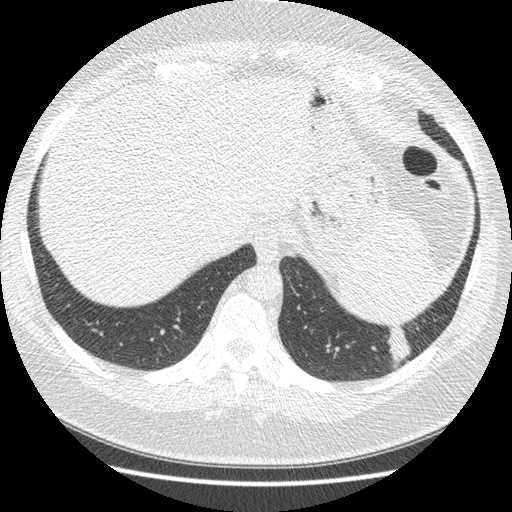
Axial chest CT slice 54 of 421 (counted from the lowest slice); 1.25 mm thick, image width 360 mm. Pulmonary nodule at left=386, top=325, right=412, bottom=368 (box = the union of the readers' outlines on this slice), outlined four times (the source holds four more outlines, not used); longest diameter on this slice 26.1–28.4 mm across the four outlines. Ratings across the readers, for the whole nodule: texture from 4/5 to 5/5 (solid) across the four readers; margin from 3/5 to 4/5 across the four readers; sphericity from 2/5 to 4/5 across the four readers; calcification absent from all four readers; internal structure soft tissue from all four readers; subtlety 4–5/5 (the readers disagree); malignancy likelihood 2–5/5 (the readers disagree). Scale key (1–5): texture non-solid→solid, margin indistinct→circumscribed, sphericity linear→round, subtlety extremely subtle→obvious, malignancy likelihood highly unlikely→highly suspicious of cancer. Box edges are in pixels from the top-left corner of the image.
Acquired at 120 kVp and reconstructed with the STANDARD kernel.